Chest CT, axial plane, 120 kVp, kernel STANDARD. Slice 43/147 from the bottom of the scan; thickness 2.50 mm; image width 400 mm.
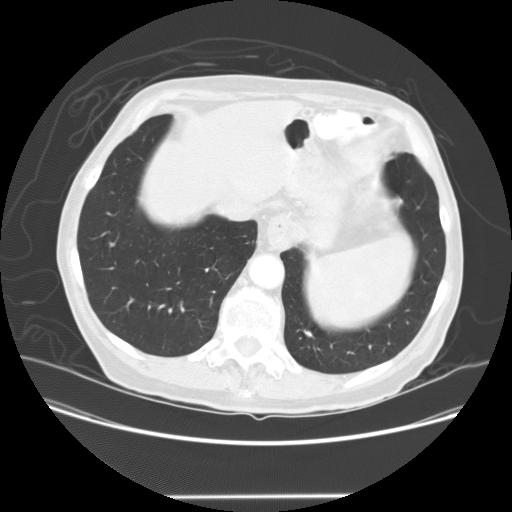
Pulmonary nodule, outlined by all four readers. Box on this slice left=304, top=330, right=313, bottom=337, the union of the readers' outlines on this slice; longest diameter on this slice 6.7–7.8 mm across the four outlines. Ratings across the readers, for the whole nodule: texture 5/5 (solid) from all four readers; margin 5/5 (circumscribed) from all four readers; sphericity from 3/5 (ovoid) to 5/5 (round) across the four readers; calcification solid calcification from all four readers; internal structure soft tissue from all four readers; subtlety 5/5, all four readers agreeing; malignancy likelihood 1/5, all four readers agreeing. Scale key (1–5): texture non-solid→solid, margin indistinct→circumscribed, sphericity linear→round, subtlety extremely subtle→obvious, malignancy likelihood highly unlikely→highly suspicious of cancer. Box edges are in pixels from the top-left corner of the image.